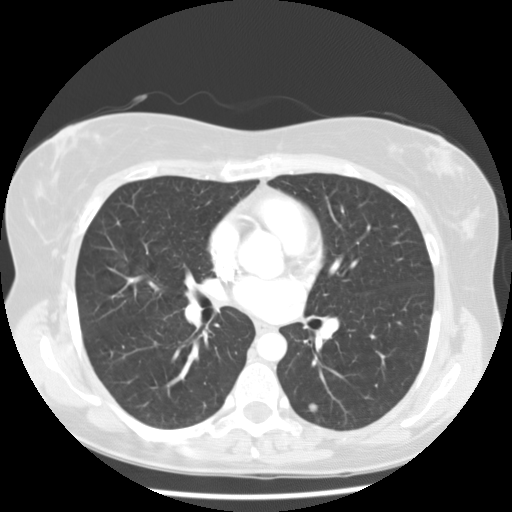
One axial slice (81 of 133, counting up from the lowest) of a chest CT acquired at 120 kVp with the STANDARD kernel; the image is 340 mm wide and the slice is 2.50 mm thick.
Pulmonary nodule at left=307, top=402, right=319, bottom=414 (box = the union of the readers' outlines on this slice), outlined by all four readers; the four outlines give a longest diameter on this slice between 6.3 and 8.6 mm. Ratings across the readers, for the whole nodule: texture from 4/5 to 5/5 (solid) across the four readers; margin from 3/5 to 5/5 (circumscribed) across the four readers; sphericity from 3/5 (ovoid) to 5/5 (round) across the four readers; calcification absent, all four readers agreeing; internal structure soft tissue, all four readers agreeing; subtlety 3–4/5 (the readers disagree); malignancy likelihood rated between 2 and 3 out of 5 by the four readers. Scale key (1–5): texture non-solid→solid, margin indistinct→circumscribed, sphericity linear→round, subtlety extremely subtle→obvious, malignancy likelihood highly unlikely→highly suspicious of cancer. Box edges are in pixels from the top-left corner of the image.